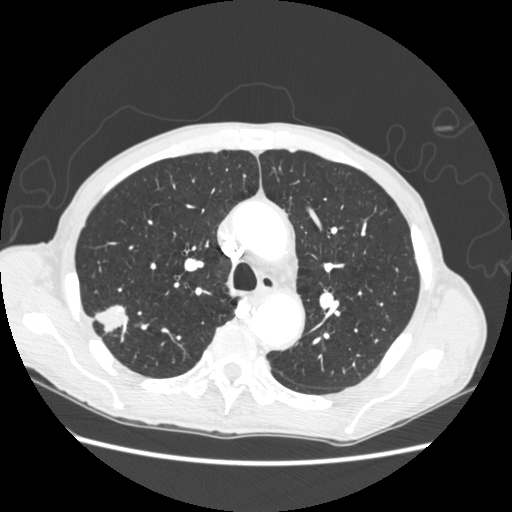
Chest CT, axial plane, 120 kVp, kernel STANDARD. Slice 168/248 from the bottom of the scan; thickness 1.25 mm; image width 360 mm.
Pulmonary nodule, outlined by all four readers. Box on this slice left=95, top=304, right=130, bottom=334, the union of the readers' outlines on this slice; longest diameter on this slice 23.8 mm on average over the four outlines (22.7–24.9 mm). The readers' prevailing ratings and who disagreed, for the whole nodule: texture 5/5 (solid), all four readers agreeing; margin 5/5 (circumscribed) by two of four readers; the rest gave 2/5 (one), 4/5 (one); most readers (three of four) put sphericity at 3/5 (ovoid), others 4/5 (one); calcification absent from all four readers; internal structure soft tissue, all four readers agreeing; subtlety 5/5 from all four readers; most readers (three of four) put malignancy likelihood at 5/5, others 3/5 (one). Scale key (1–5): texture non-solid→solid, margin indistinct→circumscribed, sphericity linear→round, subtlety extremely subtle→obvious, malignancy likelihood highly unlikely→highly suspicious of cancer. Box edges are in pixels from the top-left corner of the image.